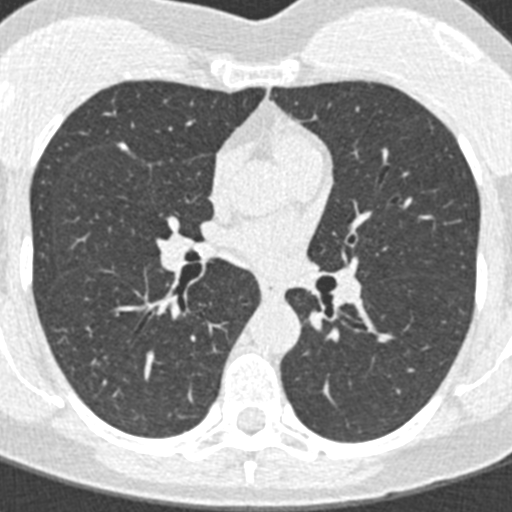
Axial chest CT slice 200 of 376 (counted from the lowest slice); 0.75 mm thick, image width 236 mm. Pulmonary nodule at left=116, top=142, right=129, bottom=151 (box = the union of the readers' outlines on this slice), outlined by three of the four readers; longest diameter on this slice 4.2–6.6 mm across the three outlines. The readers' ratings, as ranges where they differ, for the whole nodule: texture 5/5 (solid), all three readers agreeing; margin from 4/5 to 5/5 (circumscribed) across the three readers; sphericity from 3/5 (ovoid) to 4/5 across the three readers; calcification: solid calcification (two), absent (one); internal structure soft tissue, all three readers agreeing; subtlety rated between 3 and 5 out of 5 by the three readers; malignancy likelihood from 1/5 to 3/5 across the three readers. Scale key (1–5): texture non-solid→solid, margin indistinct→circumscribed, sphericity linear→round, subtlety extremely subtle→obvious, malignancy likelihood highly unlikely→highly suspicious of cancer. Box edges are in pixels from the top-left corner of the image.
Acquired at 120 kVp and reconstructed with the B30f kernel.